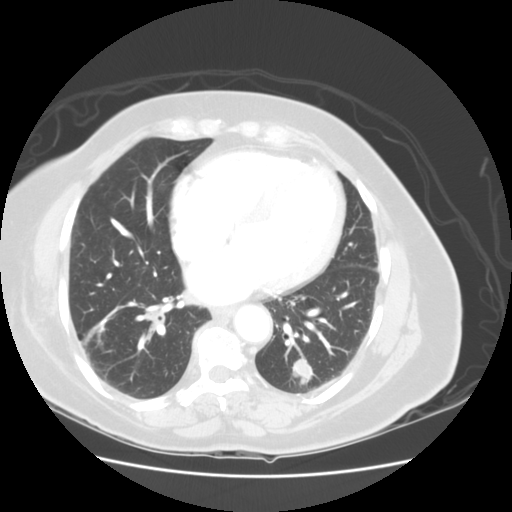
Slice 43/114 of a chest CT, counting up from the lowest; image width 360 mm, slice thickness 2.50 mm. Pulmonary nodule outlined by three of the four readers; box left=292, top=358, right=314, bottom=385 (the union of the readers' outlines on this slice); longest diameter on this slice 18.5 mm on average over the three outlines (18.3–18.9 mm). Ratings, by the readers' most common answer with dissent counted, for the whole nodule: texture 5/5 (solid) from all three readers; margin 4/5 by two of three readers; the rest gave 5/5 (circumscribed) (one); sphericity 3/5 (ovoid), all three readers agreeing; calcification absent, all three readers agreeing; internal structure soft tissue, all three readers agreeing; subtlety 5/5 from all three readers; most readers (two of three) put malignancy likelihood at 5/5, others 2/5 (one). Scale key (1–5): texture non-solid→solid, margin indistinct→circumscribed, sphericity linear→round, subtlety extremely subtle→obvious, malignancy likelihood highly unlikely→highly suspicious of cancer. Box edges are in pixels from the top-left corner of the image.
Scan settings: 120 kVp, STANDARD reconstruction kernel.